Chest CT, axial plane, 120 kVp, kernel STANDARD. Slice 217/261 from the bottom of the scan; thickness 1.25 mm; image width 350 mm.
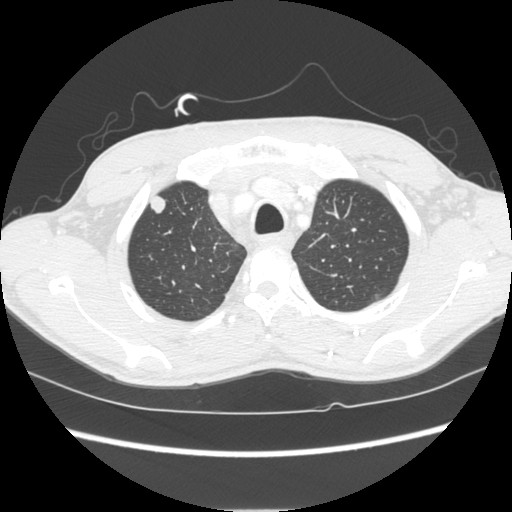
Pulmonary nodule, outlined by all four readers. Box on this slice left=148, top=193, right=166, bottom=214, the union of the readers' outlines on this slice; longest diameter on this slice 13.5 mm on average over the four outlines (13.0–14.1 mm). Ratings, by the readers' most common answer with dissent counted, for the whole nodule: texture 5/5 (solid) from all four readers; margin 5/5 (circumscribed), all four readers agreeing; sphericity split among the readers: 4/5 (two), 5/5 (round) (two); calcification absent from all four readers; internal structure soft tissue, all four readers agreeing; subtlety 5/5 by two of four readers; the rest gave 3/5 (one), 4/5 (one); malignancy likelihood 4/5 by two of four readers; the rest gave 2/5 (one), 5/5 (one). Scale key (1–5): texture non-solid→solid, margin indistinct→circumscribed, sphericity linear→round, subtlety extremely subtle→obvious, malignancy likelihood highly unlikely→highly suspicious of cancer. Box edges are in pixels from the top-left corner of the image.